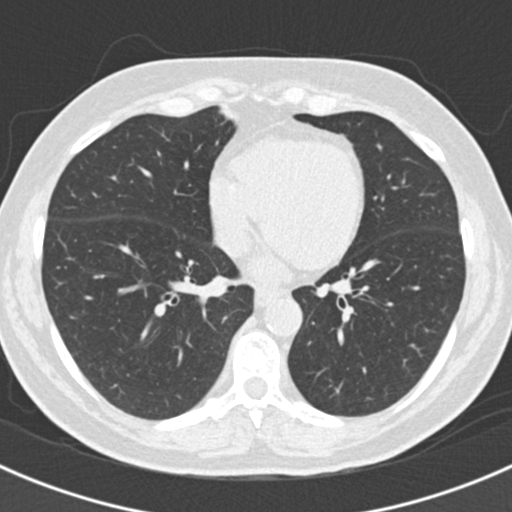
Chest CT, axial plane, 120 kVp, kernel B30f. Slice 83/193 from the bottom of the scan; thickness 2.00 mm; image width 310 mm.
No nodule of 3 mm or larger was outlined by any of the four readers on this slice.